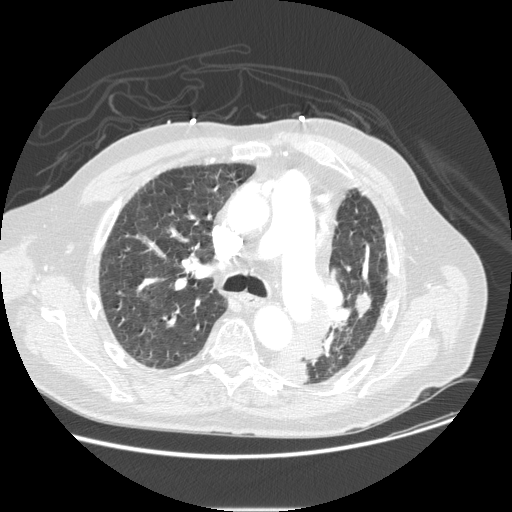
One axial slice (161 of 232, counting up from the lowest) of a chest CT acquired at 120 kVp with the STANDARD kernel; the image is 400 mm wide and the slice is 1.25 mm thick.
Pulmonary nodule outlined by all four readers; box left=354, top=291, right=373, bottom=320 (the union of the readers' outlines on this slice); the four outlines give a longest diameter on this slice between 18.4 and 23.7 mm. Ratings across the readers, for the whole nodule: texture 5/5 (solid) from all four readers; margin from 4/5 to 5/5 (circumscribed) across the four readers; sphericity 3/5 (ovoid) from all four readers; calcification absent, all four readers agreeing; internal structure soft tissue, all four readers agreeing; subtlety rated between 4 and 5 out of 5 by the four readers; malignancy likelihood rated between 2 and 5 out of 5 by the four readers. Scale key (1–5): texture non-solid→solid, margin indistinct→circumscribed, sphericity linear→round, subtlety extremely subtle→obvious, malignancy likelihood highly unlikely→highly suspicious of cancer. Box edges are in pixels from the top-left corner of the image.